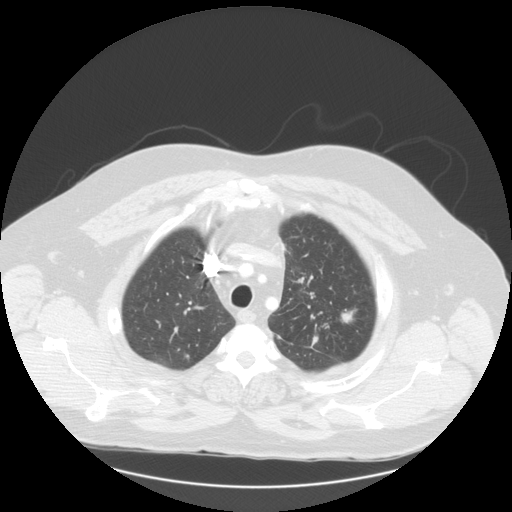
Slice 113/133 of a chest CT, counting up from the lowest; image width 440 mm, slice thickness 2.50 mm. Two pulmonary nodules on this slice, listed from the image's left to its right. (1) Pulmonary nodule outlined by all four readers; box left=184, top=353, right=191, bottom=360 (the union of the readers' outlines on this slice); longest diameter on this slice 4.7 mm on average over the four outlines (3.8–6.9 mm). The readers' prevailing ratings and who disagreed, for the whole nodule: texture 5/5 (solid), all four readers agreeing; margin split among the readers: 4/5 (two), 5/5 (circumscribed) (two); sphericity 4/5 by two of four readers; the rest gave 3/5 (ovoid) (one), 5/5 (round) (one); calcification absent from all four readers; internal structure soft tissue from all four readers; most readers (three of four) put subtlety at 3/5, others 4/5 (one); malignancy likelihood split among the readers: 2/5 (two), 3/5 (two). (2) Pulmonary nodule, outlined by all four readers. Box on this slice left=339, top=305, right=359, bottom=325, the union of the readers' outlines on this slice; median longest diameter on this slice 15.6 mm (readers' outlines 14.1–20.3 mm). Median ratings and the readers' spread, for the whole nodule: median texture 4.5/5 (readers ranged 4/5 to 5/5 (solid)); margin 4/5 at the median of four readers, spread 3/5 to 5/5 (circumscribed); median sphericity 4.5/5 (readers ranged 3/5 (ovoid) to 5/5 (round)); calcification absent from all four readers; internal structure soft tissue from all four readers; subtlety 5/5 at the median of four readers, spread 3–5; malignancy likelihood 4.5/5 at the median of four readers, spread 4–5. Scale key (1–5): texture non-solid→solid, margin indistinct→circumscribed, sphericity linear→round, subtlety extremely subtle→obvious, malignancy likelihood highly unlikely→highly suspicious of cancer. Box edges are in pixels from the top-left corner of the image.
Scan settings: 120 kVp, STANDARD reconstruction kernel.